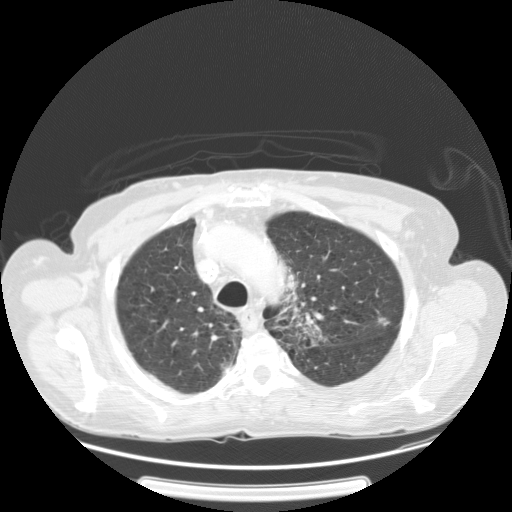
Chest CT, axial plane, 120 kVp, kernel STANDARD. Slice 106/137 from the bottom of the scan; thickness 2.50 mm; image width 400 mm.
Pulmonary nodule, outlined by all four readers. Box on this slice left=378, top=317, right=389, bottom=326, the union of the readers' outlines on this slice; median longest diameter on this slice 9.6 mm (readers' outlines 8.7–10.2 mm). Ratings, median across the readers with their spread, for the whole nodule: texture 4.5/5 at the median of four readers, spread 2/5 to 5/5 (solid); margin 3.5/5 at the median of four readers, spread 1/5 (indistinct) to 5/5 (circumscribed); median sphericity 3.5/5 (readers ranged 3/5 (ovoid) to 5/5 (round)); calcification absent from all four readers; internal structure soft tissue, all four readers agreeing; subtlety 4/5 at the median of four readers, spread 3–4; median malignancy likelihood 3/5 (readers ranged 2–4). Scale key (1–5): texture non-solid→solid, margin indistinct→circumscribed, sphericity linear→round, subtlety extremely subtle→obvious, malignancy likelihood highly unlikely→highly suspicious of cancer. Box edges are in pixels from the top-left corner of the image.